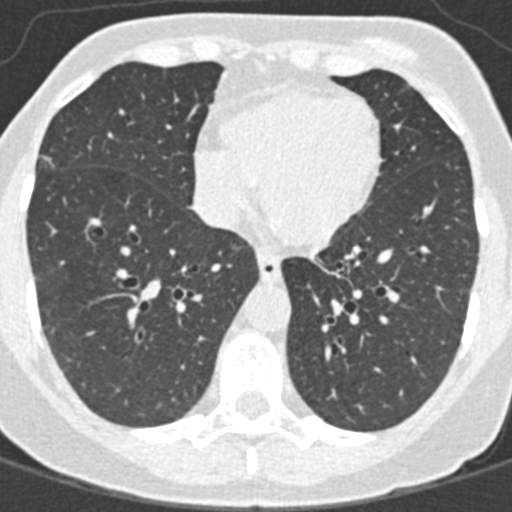
This is axial slice 130 of 376 (slice 1 is the lowest) of a chest CT; the image is 236 mm wide and the slice is 0.75 mm thick. Pulmonary nodule outlined by one of the four readers; box left=405, top=86, right=409, bottom=89 (that reader's outline on this slice); longest diameter on this slice 2.3 mm. That reader's ratings, for the whole nodule: texture 5/5 (solid); margin 5/5 (circumscribed); sphericity 5/5 (round); calcification absent; internal structure soft tissue; subtlety 5/5; malignancy likelihood 3/5. Scale key (1–5): texture non-solid→solid, margin indistinct→circumscribed, sphericity linear→round, subtlety extremely subtle→obvious, malignancy likelihood highly unlikely→highly suspicious of cancer. Box edges are in pixels from the top-left corner of the image.
Acquired at 120 kVp and reconstructed with the B30f kernel.